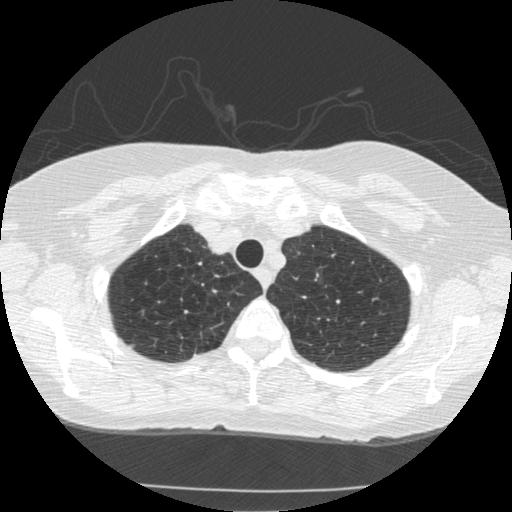
Axial chest CT slice 429 of 519 (counted from the lowest slice); tube voltage 120 kVp, convolution kernel STANDARD; slices 1.25 mm thick, image width 330 mm.
Pulmonary nodule outlined by one of the four readers; box left=128, top=344, right=136, bottom=349 (that reader's outline on this slice); longest diameter on this slice 5.2 mm. Ratings by that reader, for the whole nodule: texture 5/5 (solid); margin 4/5; sphericity 3/5 (ovoid); calcification absent; internal structure soft tissue; subtlety 5/5; malignancy likelihood 2/5. Scale key (1–5): texture non-solid→solid, margin indistinct→circumscribed, sphericity linear→round, subtlety extremely subtle→obvious, malignancy likelihood highly unlikely→highly suspicious of cancer. Box edges are in pixels from the top-left corner of the image.